Chest CT, axial plane, 120 kVp, kernel B. Slice 115/250 from the bottom of the scan; thickness 2.00 mm; image width 427 mm.
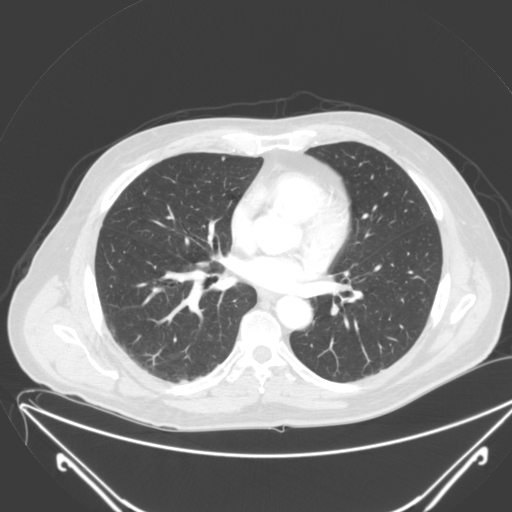
Pulmonary nodule, outlined by one of the four readers. Box on this slice left=221, top=157, right=224, bottom=162, that reader's outline on this slice; longest diameter on this slice 4.9 mm. Ratings by that reader, for the whole nodule: texture 5/5 (solid); margin 5/5 (circumscribed); sphericity 4/5; calcification absent; internal structure soft tissue; subtlety 3/5; malignancy likelihood 2/5. Scale key (1–5): texture non-solid→solid, margin indistinct→circumscribed, sphericity linear→round, subtlety extremely subtle→obvious, malignancy likelihood highly unlikely→highly suspicious of cancer. Box edges are in pixels from the top-left corner of the image.